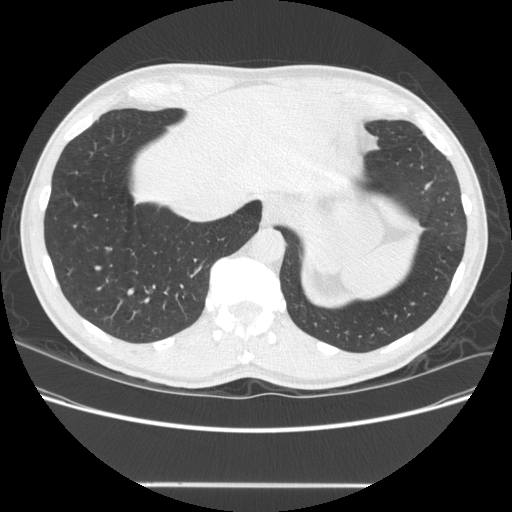
One axial slice (116 of 567, counting up from the lowest) of a chest CT acquired at 120 kVp with the STANDARD kernel; the image is 380 mm wide and the slice is 1.25 mm thick.
Pulmonary nodule, outlined by all four readers. Box on this slice left=424, top=181, right=433, bottom=190, the union of the readers' outlines on this slice; the four outlines give a longest diameter on this slice between 5.2 and 8.5 mm. Ratings across the readers, for the whole nodule: texture 5/5 (solid), all four readers agreeing; margin from 4/5 to 5/5 (circumscribed) across the four readers; sphericity from 2/5 to 3/5 (ovoid) across the four readers; calcification: absent (three), solid calcification (one); internal structure soft tissue from all four readers; subtlety 3–4/5 (the readers disagree); malignancy likelihood rated between 1 and 3 out of 5 by the four readers. Scale key (1–5): texture non-solid→solid, margin indistinct→circumscribed, sphericity linear→round, subtlety extremely subtle→obvious, malignancy likelihood highly unlikely→highly suspicious of cancer. Box edges are in pixels from the top-left corner of the image.